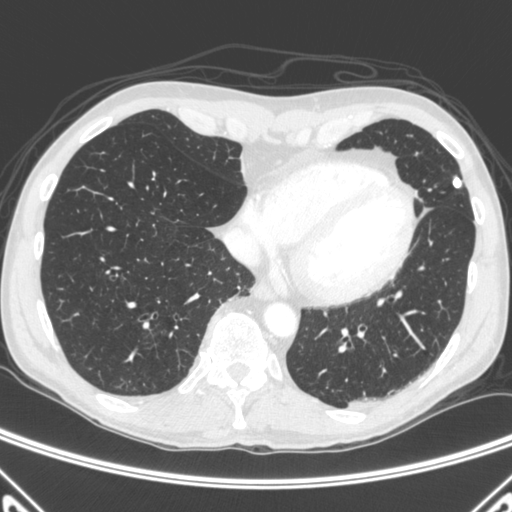
Chest CT, axial plane, 120 kVp, kernel C. Slice 131/445 from the bottom of the scan; thickness 1.50 mm; image width 346 mm.
Pulmonary nodule outlined by all four readers; box left=452, top=175, right=462, bottom=189 (the union of the readers' outlines on this slice); median longest diameter on this slice 8.5 mm (readers' outlines 8.4–9.0 mm). Median ratings and the readers' spread, for the whole nodule: texture 5/5 (solid) at the median of four readers, spread 4/5 to 5/5 (solid); margin 5/5 (circumscribed), all four readers agreeing; sphericity 4.5/5 at the median of four readers, spread 4/5 to 5/5 (round); calcification: solid calcification (three), central calcification (one); internal structure soft tissue from all four readers; subtlety 5/5, all four readers agreeing; malignancy likelihood 1/5, all four readers agreeing. Scale key (1–5): texture non-solid→solid, margin indistinct→circumscribed, sphericity linear→round, subtlety extremely subtle→obvious, malignancy likelihood highly unlikely→highly suspicious of cancer. Box edges are in pixels from the top-left corner of the image.